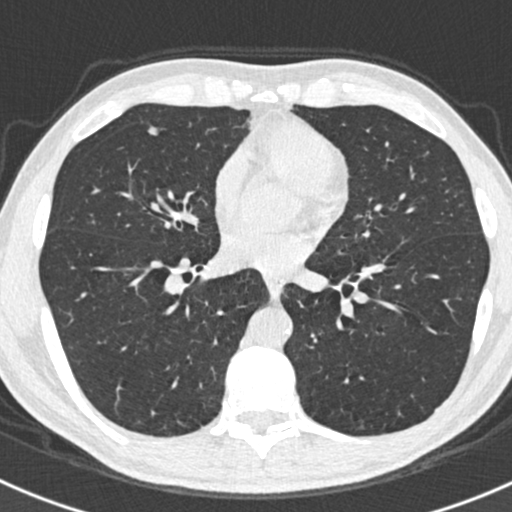
This is axial slice 292 of 538 (slice 1 is the lowest) of a chest CT; the image is 310 mm wide and the slice is 0.75 mm thick. Pulmonary nodule outlined by all four readers; box left=147, top=125, right=159, bottom=137 (the union of the readers' outlines on this slice); longest diameter on this slice 7.1 mm on average over the four outlines (5.7–7.9 mm). Ratings, by the readers' most common answer with dissent counted, for the whole nodule: texture 5/5 (solid) by three of four readers; the rest gave 4/5 (one); margin 3/5 by two of four readers; the rest gave 4/5 (one), 5/5 (circumscribed) (one); sphericity 3/5 (ovoid) by two of four readers; the rest gave 2/5 (one), 4/5 (one); calcification absent from all four readers; internal structure soft tissue from all four readers; subtlety split among the readers: 3/5 (two), 4/5 (two); malignancy likelihood 2/5 by two of four readers; the rest gave 1/5 (one), 3/5 (one). Scale key (1–5): texture non-solid→solid, margin indistinct→circumscribed, sphericity linear→round, subtlety extremely subtle→obvious, malignancy likelihood highly unlikely→highly suspicious of cancer. Box edges are in pixels from the top-left corner of the image.
Tube voltage 120 kVp; convolution kernel B30f.